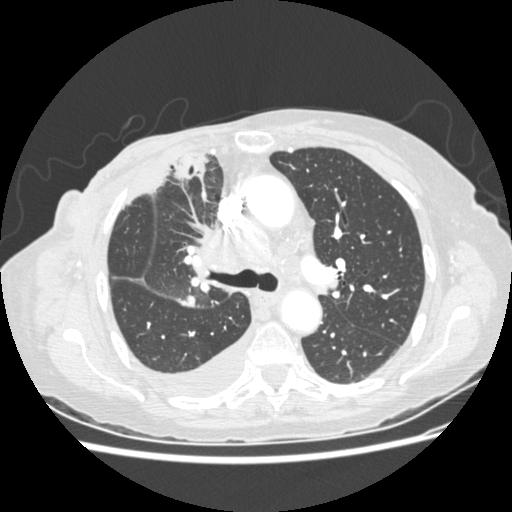
Axial chest CT slice 174 of 238 (counted from the lowest slice); tube voltage 120 kVp, convolution kernel STANDARD; slices 1.25 mm thick, image width 340 mm.
Pulmonary nodule, outlined by two of the four readers. Box on this slice left=179, top=295, right=196, bottom=306, the union of the readers' outlines on this slice; longest diameter on this slice 8.1–10.5 mm across the two outlines. The readers' ratings, as ranges where they differ, for the whole nodule: texture 5/5 (solid), both readers agreeing; margin from 4/5 to 5/5 (circumscribed) across the two readers; sphericity 4/5, both readers agreeing; calcification absent from both readers; internal structure soft tissue, both readers agreeing; subtlety 5/5 from both readers; malignancy likelihood rated between 3 and 5 out of 5 by the two readers. Scale key (1–5): texture non-solid→solid, margin indistinct→circumscribed, sphericity linear→round, subtlety extremely subtle→obvious, malignancy likelihood highly unlikely→highly suspicious of cancer. Box edges are in pixels from the top-left corner of the image.